One axial slice (74 of 250, counting up from the lowest) of a chest CT acquired at 120 kVp with the BONE kernel; the image is 300 mm wide and the slice is 1.25 mm thick.
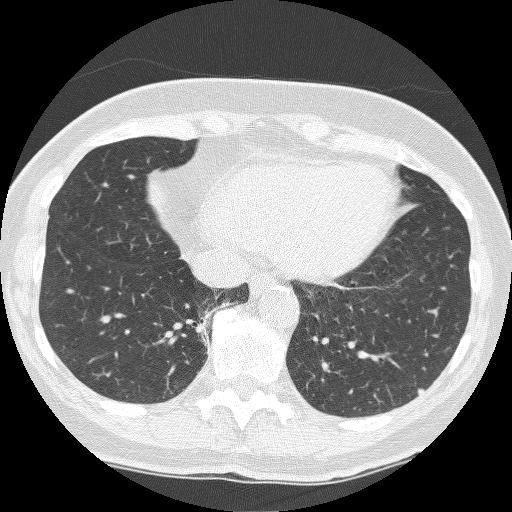
Pulmonary nodule, outlined by three of the four readers. Box on this slice left=416, top=387, right=425, bottom=396, the union of the readers' outlines on this slice; longest diameter on this slice 5.5–5.9 mm across the three outlines. Ratings across the readers, for the whole nodule: texture from 4/5 to 5/5 (solid) across the three readers; margin from 4/5 to 5/5 (circumscribed) across the three readers; sphericity from 3/5 (ovoid) to 4/5 across the three readers; calcification absent, all three readers agreeing; internal structure soft tissue, all three readers agreeing; subtlety rated between 4 and 5 out of 5 by the three readers; malignancy likelihood from 3/5 to 4/5 across the three readers. Scale key (1–5): texture non-solid→solid, margin indistinct→circumscribed, sphericity linear→round, subtlety extremely subtle→obvious, malignancy likelihood highly unlikely→highly suspicious of cancer. Box edges are in pixels from the top-left corner of the image.